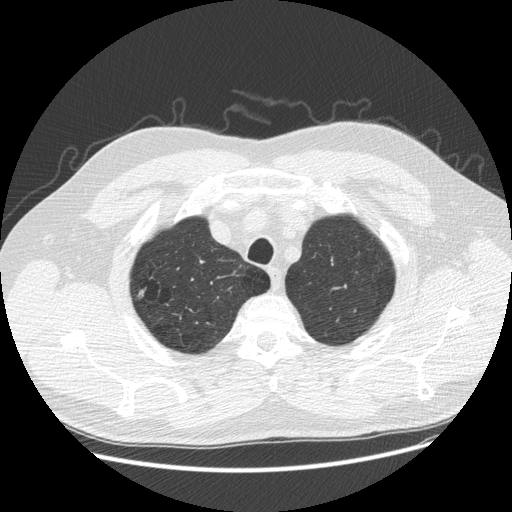
Axial slice 413 of 481 of a chest CT (slice 1 is the lowest), reconstructed with the STANDARD kernel at 120 kVp; 1.25 mm slice thickness and 380 mm image width.
Pulmonary nodule at left=137, top=289, right=145, bottom=298 (box = the one reader's outline on this slice), outlined by two of the four readers, one of them on this slice; longest diameter on this slice 8.9 mm. The readers' ratings, as ranges where they differ, for the whole nodule: texture 1/5 (non-solid), both readers agreeing; margin from 1/5 (indistinct) to 2/5 across the two readers; sphericity from 3/5 (ovoid) to 5/5 (round) across the two readers; calcification absent, both readers agreeing; internal structure soft tissue, both readers agreeing; subtlety 1–2/5 (the readers disagree); malignancy likelihood rated between 2 and 4 out of 5 by the two readers. Scale key (1–5): texture non-solid→solid, margin indistinct→circumscribed, sphericity linear→round, subtlety extremely subtle→obvious, malignancy likelihood highly unlikely→highly suspicious of cancer. Box edges are in pixels from the top-left corner of the image.